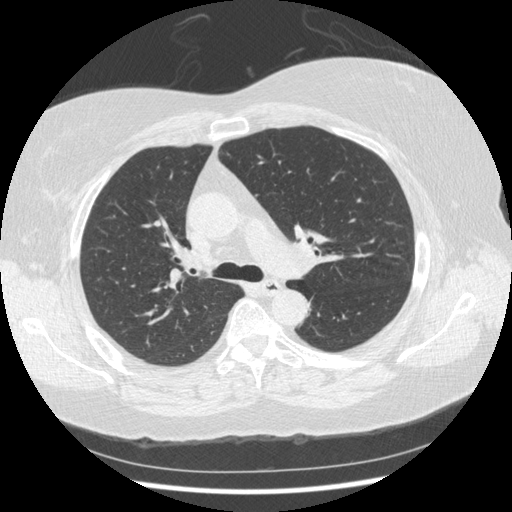
Axial chest CT slice 280 of 436 (counted from the lowest slice); 1.25 mm thick, image width 360 mm. This slice carries no reader outline of a nodule 3 mm or larger.
Scan settings: 120 kVp, STANDARD reconstruction kernel.